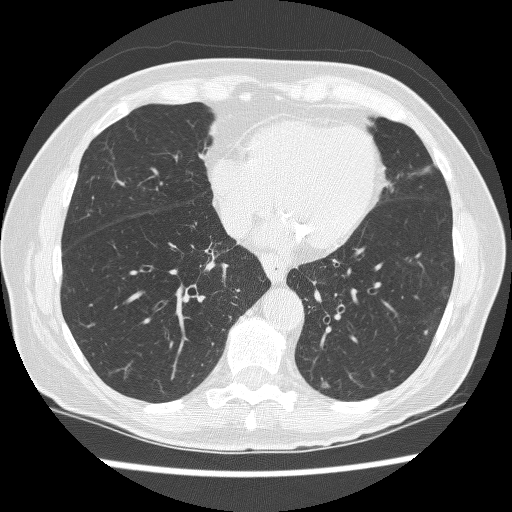
Chest CT, axial plane, 120 kVp, kernel BONE. Slice 91/241 from the bottom of the scan; thickness 1.25 mm; image width 312 mm.
Pulmonary nodule at left=320, top=381, right=331, bottom=389 (box = the union of the readers' outlines on this slice), outlined by three of the four readers; the three outlines give a longest diameter on this slice between 5.2 and 6.9 mm. Ratings across the readers, for the whole nodule: texture from 4/5 to 5/5 (solid) across the three readers; margin from 2/5 to 5/5 (circumscribed) across the three readers; sphericity from 3/5 (ovoid) to 4/5 across the three readers; calcification absent from all three readers; internal structure soft tissue from all three readers; subtlety 4–5/5 (the readers disagree); malignancy likelihood rated between 2 and 4 out of 5 by the three readers. Scale key (1–5): texture non-solid→solid, margin indistinct→circumscribed, sphericity linear→round, subtlety extremely subtle→obvious, malignancy likelihood highly unlikely→highly suspicious of cancer. Box edges are in pixels from the top-left corner of the image.